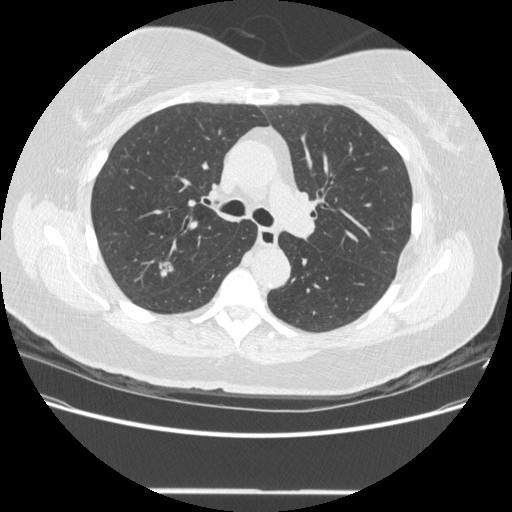
Axial chest CT slice 302 of 481 (counted from the lowest slice); 1.25 mm thick, image width 380 mm. Pulmonary nodule, outlined by three of the four readers. Box on this slice left=157, top=261, right=175, bottom=277, the union of the readers' outlines on this slice; longest diameter on this slice 11.6–15.3 mm across the three outlines. The readers' ratings, as ranges where they differ, for the whole nodule: texture 4/5 from all three readers; margin from 3/5 to 4/5 across the three readers; sphericity from 3/5 (ovoid) to 4/5 across the three readers; calcification absent from all three readers; internal structure soft tissue, all three readers agreeing; subtlety rated between 4 and 5 out of 5 by the three readers; malignancy likelihood from 4/5 to 5/5 across the three readers. Scale key (1–5): texture non-solid→solid, margin indistinct→circumscribed, sphericity linear→round, subtlety extremely subtle→obvious, malignancy likelihood highly unlikely→highly suspicious of cancer. Box edges are in pixels from the top-left corner of the image.
Tube voltage 120 kVp; convolution kernel STANDARD.